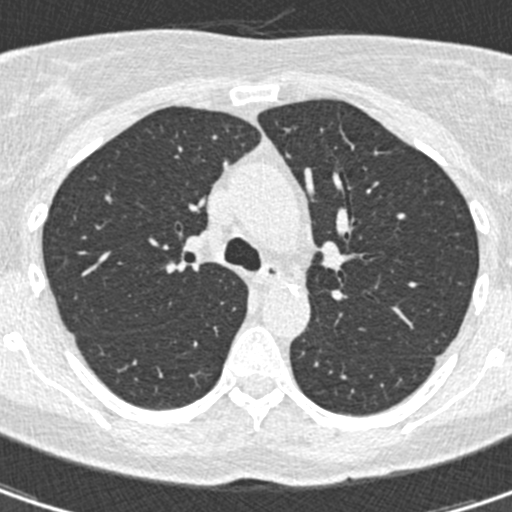
Axial chest CT slice 307 of 441 (counted from the lowest slice); 0.75 mm thick, image width 266 mm. This slice carries no reader outline of a nodule 3 mm or larger.
Tube voltage 120 kVp; convolution kernel B30f.